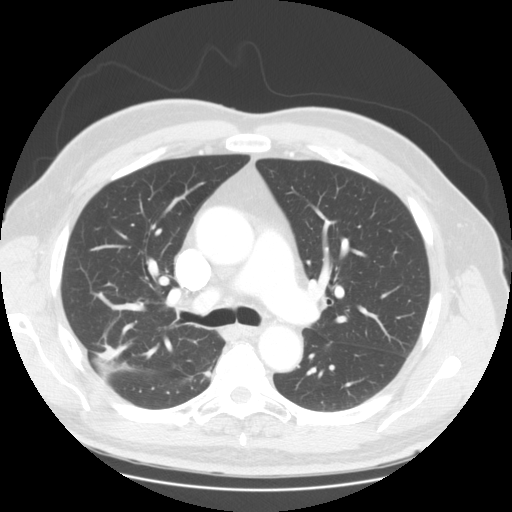
This is axial slice 99 of 145 (slice 1 is the lowest) of a chest CT; the image is 400 mm wide and the slice is 2.50 mm thick. Pulmonary nodule, outlined by three of the four readers, two of them on this slice. Box on this slice left=97, top=347, right=117, bottom=359, the union of the readers' outlines on this slice; the two outlines give a longest diameter on this slice between 11.5 and 16.6 mm. Ratings across the readers, for the whole nodule: texture from 4/5 to 5/5 (solid) across the three readers; margin from 2/5 to 4/5 across the three readers; sphericity from 2/5 to 5/5 (round) across the three readers; calcification absent, all three readers agreeing; internal structure soft tissue from all three readers; subtlety 5/5, all three readers agreeing; malignancy likelihood from 3/5 to 5/5 across the three readers. Scale key (1–5): texture non-solid→solid, margin indistinct→circumscribed, sphericity linear→round, subtlety extremely subtle→obvious, malignancy likelihood highly unlikely→highly suspicious of cancer. Box edges are in pixels from the top-left corner of the image.
Acquired at 120 kVp and reconstructed with the STANDARD kernel.